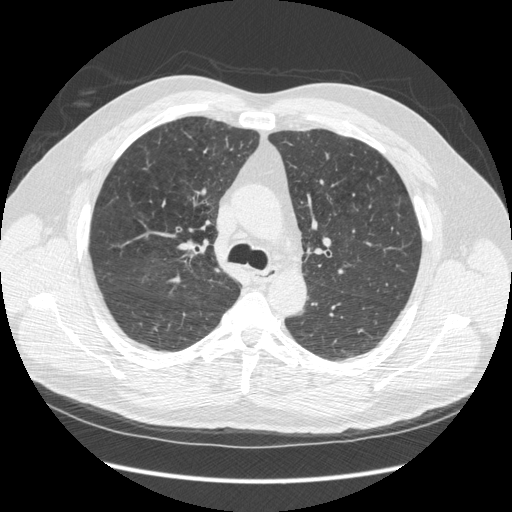
This is axial slice 305 of 449 (slice 1 is the lowest) of a chest CT; the image is 380 mm wide and the slice is 1.25 mm thick. The readers outlined no nodule of 3 mm or more on this slice.
Tube voltage 120 kVp; convolution kernel STANDARD.